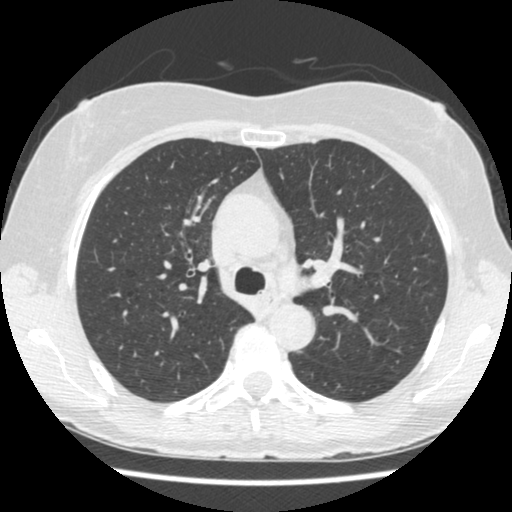
Axial chest CT slice 328 of 481 (counted from the lowest slice); tube voltage 120 kVp, convolution kernel STANDARD; slices 1.25 mm thick, image width 310 mm.
This slice carries no reader outline of a nodule 3 mm or larger.